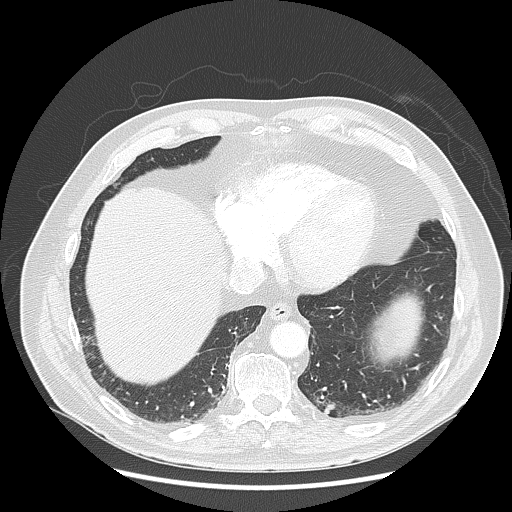
This is axial slice 54 of 143 (slice 1 is the lowest) of a chest CT; the image is 400 mm wide and the slice is 2.50 mm thick. Pulmonary nodule, outlined by three of the four readers. Box on this slice left=324, top=404, right=335, bottom=414, the union of the readers' outlines on this slice; median longest diameter on this slice 10.0 mm (readers' outlines 8.9–10.0 mm). Median ratings and the readers' spread, for the whole nodule: texture 5/5 (solid), all three readers agreeing; median margin 4/5 (readers ranged 4/5 to 5/5 (circumscribed)); median sphericity 3/5 (ovoid) (readers ranged 2/5 to 5/5 (round)); calcification: absent (two), solid calcification (one); internal structure soft tissue from all three readers; subtlety 3/5 at the median of three readers, spread 3–5; median malignancy likelihood 3/5 (readers ranged 1–3). Scale key (1–5): texture non-solid→solid, margin indistinct→circumscribed, sphericity linear→round, subtlety extremely subtle→obvious, malignancy likelihood highly unlikely→highly suspicious of cancer. Box edges are in pixels from the top-left corner of the image.
Scan settings: 120 kVp, LUNG reconstruction kernel.